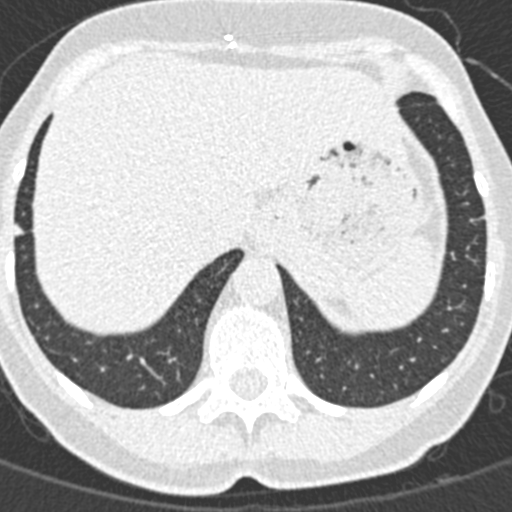
Slice 57/376 of a chest CT, counting up from the lowest; image width 236 mm, slice thickness 0.75 mm. Pulmonary nodule at left=13, top=222, right=24, bottom=237 (box = the union of the readers' outlines on this slice), outlined by all four readers; median longest diameter on this slice 6.6 mm (readers' outlines 5.3–7.3 mm). Ratings, median across the readers with their spread, for the whole nodule: texture 5/5 (solid) at the median of four readers, spread 4/5 to 5/5 (solid); median margin 4.5/5 (readers ranged 4/5 to 5/5 (circumscribed)); median sphericity 3.5/5 (readers ranged 3/5 (ovoid) to 4/5); calcification absent from all four readers; internal structure soft tissue from all four readers; median subtlety 5/5 (readers ranged 3–5); median malignancy likelihood 3/5 (readers ranged 2–4). Scale key (1–5): texture non-solid→solid, margin indistinct→circumscribed, sphericity linear→round, subtlety extremely subtle→obvious, malignancy likelihood highly unlikely→highly suspicious of cancer. Box edges are in pixels from the top-left corner of the image.
Tube voltage 120 kVp; convolution kernel B30f.